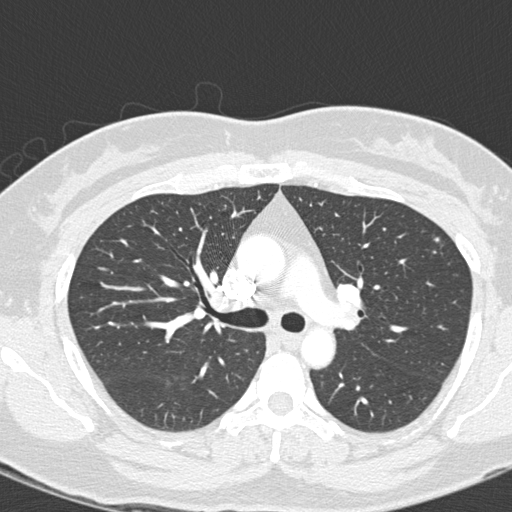
Axial slice 189 of 278 of a chest CT (slice 1 is the lowest), reconstructed with the B45f kernel at 120 kVp; 1.00 mm slice thickness and 290 mm image width.
Pulmonary nodule at left=432, top=235, right=444, bottom=249 (box = the union of the readers' outlines on this slice), outlined by three of the four readers; longest diameter on this slice 3.1–9.4 mm across the three outlines. The readers' ratings, as ranges where they differ, for the whole nodule: texture from 1/5 (non-solid) to 5/5 (solid) across the three readers; margin from 1/5 (indistinct) to 5/5 (circumscribed) across the three readers; sphericity from 3/5 (ovoid) to 5/5 (round) across the three readers; calcification: absent (two), solid calcification (one); internal structure soft tissue from all three readers; subtlety from 1/5 to 5/5 across the three readers; malignancy likelihood rated between 1 and 4 out of 5 by the three readers. Scale key (1–5): texture non-solid→solid, margin indistinct→circumscribed, sphericity linear→round, subtlety extremely subtle→obvious, malignancy likelihood highly unlikely→highly suspicious of cancer. Box edges are in pixels from the top-left corner of the image.